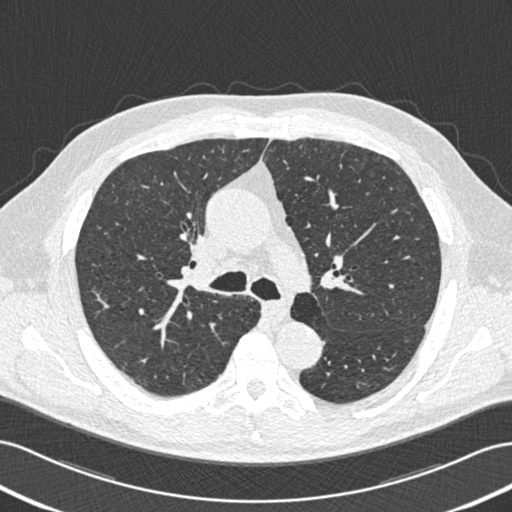
Chest CT, axial plane, 120 kVp, kernel B30f. Slice 344/506 from the bottom of the scan; thickness 0.75 mm; image width 358 mm.
No nodule of 3 mm or larger was outlined by any of the four readers on this slice.